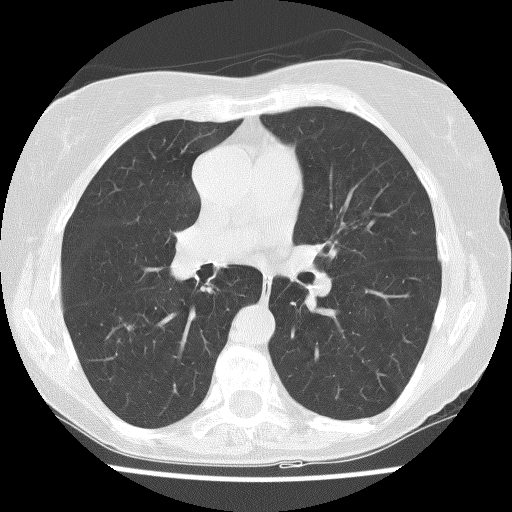
Axial chest CT slice 71 of 120 (counted from the lowest slice); tube voltage 140 kVp, convolution kernel BONE; slices 2.50 mm thick, image width 295 mm.
Pulmonary nodule outlined by one of the four readers; box left=127, top=325, right=132, bottom=330 (that reader's outline on this slice); longest diameter on this slice 3.7 mm. Ratings by that reader, for the whole nodule: texture 3/5 (part-solid); margin 5/5 (circumscribed); sphericity 5/5 (round); calcification absent; internal structure soft tissue; subtlety 1/5; malignancy likelihood 2/5. Scale key (1–5): texture non-solid→solid, margin indistinct→circumscribed, sphericity linear→round, subtlety extremely subtle→obvious, malignancy likelihood highly unlikely→highly suspicious of cancer. Box edges are in pixels from the top-left corner of the image.